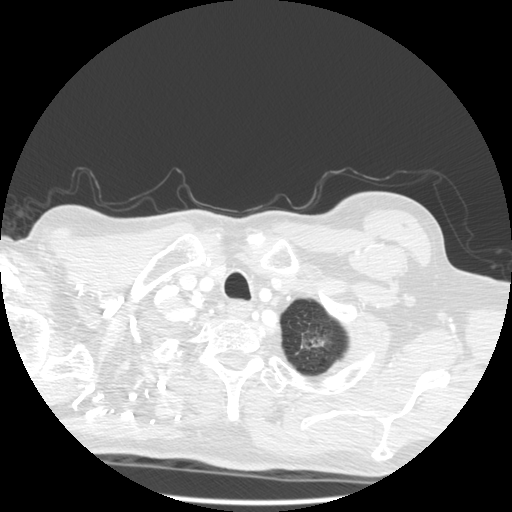
Slice 482/501 of a chest CT, counting up from the lowest; image width 360 mm, slice thickness 1.25 mm. Pulmonary nodule at left=306, top=339, right=324, bottom=347 (box = the union of the readers' outlines on this slice), outlined by three of the four readers, two of them on this slice; longest diameter on this slice 9.5 mm on average over the two outlines (8.6–10.5 mm). Ratings, by the readers' most common answer with dissent counted, for the whole nodule: texture 5/5 (solid) by two of three readers; the rest gave 4/5 (one); margin split among the readers: 1/5 (indistinct) (one), 3/5 (one), 5/5 (circumscribed) (one); sphericity split among the readers: 2/5 (one), 3/5 (ovoid) (one), 5/5 (round) (one); calcification absent, all three readers agreeing; internal structure soft tissue from all three readers; subtlety 5/5 from all three readers; most readers (two of three) put malignancy likelihood at 5/5, others 4/5 (one). Scale key (1–5): texture non-solid→solid, margin indistinct→circumscribed, sphericity linear→round, subtlety extremely subtle→obvious, malignancy likelihood highly unlikely→highly suspicious of cancer. Box edges are in pixels from the top-left corner of the image.
Scan settings: 140 kVp, STANDARD reconstruction kernel.